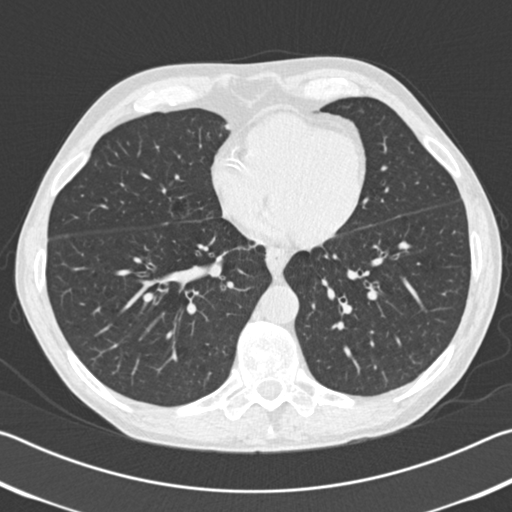
This is axial slice 72 of 192 (slice 1 is the lowest) of a chest CT; the image is 340 mm wide and the slice is 2.00 mm thick. Pulmonary nodule outlined by one of the four readers; box left=168, top=197, right=191, bottom=218 (that reader's outline on this slice); longest diameter on this slice 16.6 mm. Ratings by that reader, for the whole nodule: texture 1/5 (non-solid); margin 2/5; sphericity 4/5; calcification absent; internal structure soft tissue; subtlety 2/5; malignancy likelihood 2/5. Scale key (1–5): texture non-solid→solid, margin indistinct→circumscribed, sphericity linear→round, subtlety extremely subtle→obvious, malignancy likelihood highly unlikely→highly suspicious of cancer. Box edges are in pixels from the top-left corner of the image.
Tube voltage 120 kVp; convolution kernel B30f.